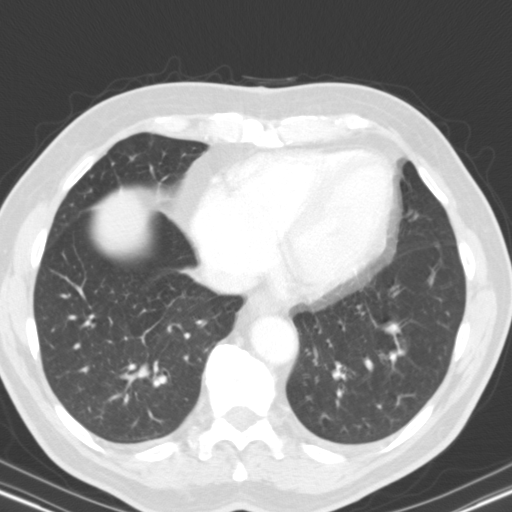
Axial slice 43 of 116 of a chest CT (slice 1 is the lowest), reconstructed with the B31s kernel at 130 kVp; 3.00 mm slice thickness and 342 mm image width.
Pulmonary nodule outlined by two of the four readers; box left=89, top=315, right=94, bottom=318 (the union of the readers' outlines on this slice); median longest diameter on this slice 3.9 mm (readers' outlines 3.9 mm). Ratings, median across the readers with their spread, for the whole nodule: texture 5/5 (solid), both readers agreeing; margin 5/5 (circumscribed), both readers agreeing; sphericity 4.5/5 at the median of two readers, spread 4/5 to 5/5 (round); calcification solid calcification, both readers agreeing; internal structure soft tissue, both readers agreeing; subtlety 4.5/5 at the median of two readers, spread 4–5; malignancy likelihood 1/5, both readers agreeing. Scale key (1–5): texture non-solid→solid, margin indistinct→circumscribed, sphericity linear→round, subtlety extremely subtle→obvious, malignancy likelihood highly unlikely→highly suspicious of cancer. Box edges are in pixels from the top-left corner of the image.